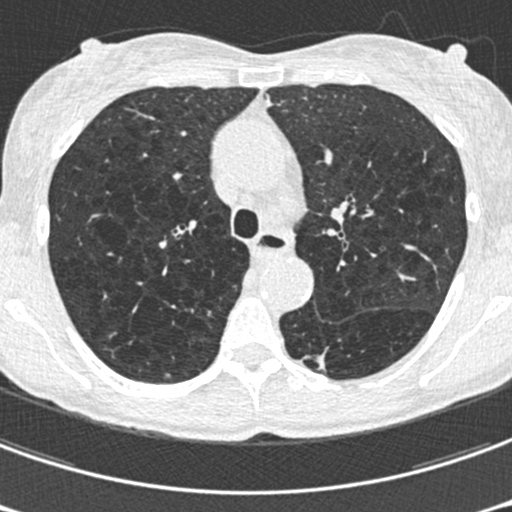
Chest CT, axial plane, 120 kVp, kernel B30f. Slice 431/633 from the bottom of the scan; thickness 0.60 mm; image width 277 mm.
Pulmonary nodule outlined by one of the four readers; box left=304, top=355, right=326, bottom=372 (that reader's outline on this slice); longest diameter on this slice 14.4 mm. Ratings by that reader, for the whole nodule: texture 5/5 (solid); margin 1/5 (indistinct); sphericity 2/5; calcification absent; internal structure soft tissue; subtlety 4/5; malignancy likelihood 3/5. Scale key (1–5): texture non-solid→solid, margin indistinct→circumscribed, sphericity linear→round, subtlety extremely subtle→obvious, malignancy likelihood highly unlikely→highly suspicious of cancer. Box edges are in pixels from the top-left corner of the image.